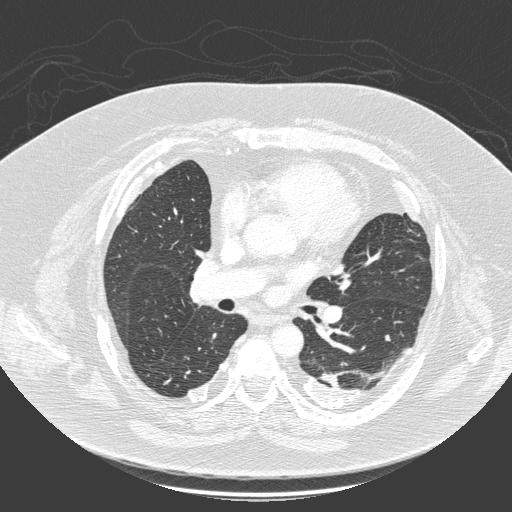
Slice 133/280 of a chest CT, counting up from the lowest; image width 410 mm, slice thickness 1.00 mm. Pulmonary nodule at left=384, top=334, right=390, bottom=341 (box = the union of the readers' outlines on this slice), outlined by three of the four readers; median longest diameter on this slice 4.5 mm (readers' outlines 4.5–6.5 mm). Median ratings and the readers' spread, for the whole nodule: texture 5/5 (solid) at the median of three readers, spread 4/5 to 5/5 (solid); margin 4/5 at the median of three readers, spread 4/5 to 5/5 (circumscribed); sphericity 3/5 (ovoid) at the median of three readers, spread 2/5 to 4/5; calcification absent from all three readers; internal structure soft tissue from all three readers; subtlety 3/5 at the median of three readers, spread 3–4; malignancy likelihood 3/5 at the median of three readers, spread 2–3. Scale key (1–5): texture non-solid→solid, margin indistinct→circumscribed, sphericity linear→round, subtlety extremely subtle→obvious, malignancy likelihood highly unlikely→highly suspicious of cancer. Box edges are in pixels from the top-left corner of the image.
Scan settings: 140 kVp, D reconstruction kernel.